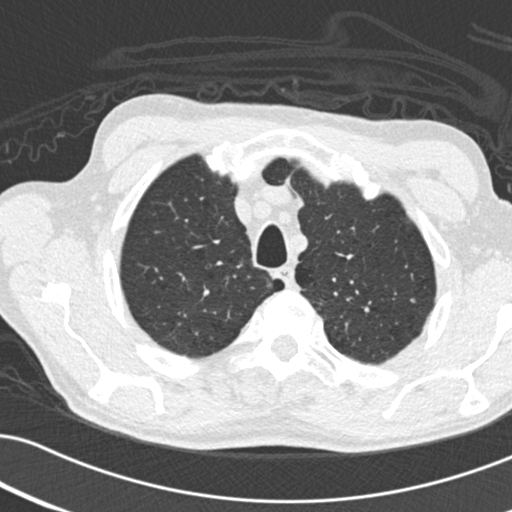
Axial slice 177 of 209 of a chest CT (slice 1 is the lowest), reconstructed with the B30f kernel at 120 kVp; 2.00 mm slice thickness and 320 mm image width.
Pulmonary nodule at left=410, top=298, right=416, bottom=304 (box = the union of the readers' outlines on this slice), outlined by three of the four readers; the three outlines give a longest diameter on this slice between 2.3 and 4.9 mm. The readers' ratings, as ranges where they differ, for the whole nodule: texture from 4/5 to 5/5 (solid) across the three readers; margin from 3/5 to 5/5 (circumscribed) across the three readers; sphericity from 3/5 (ovoid) to 4/5 across the three readers; calcification absent, all three readers agreeing; internal structure soft tissue from all three readers; subtlety from 2/5 to 3/5 across the three readers; malignancy likelihood from 2/5 to 3/5 across the three readers. Scale key (1–5): texture non-solid→solid, margin indistinct→circumscribed, sphericity linear→round, subtlety extremely subtle→obvious, malignancy likelihood highly unlikely→highly suspicious of cancer. Box edges are in pixels from the top-left corner of the image.